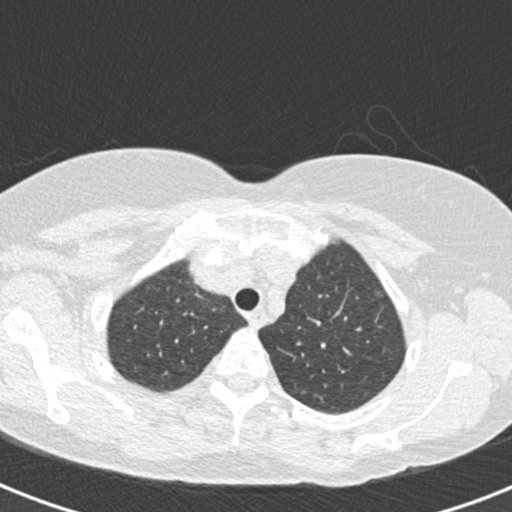
Slice 138/166 of a chest CT, counting up from the lowest; image width 290 mm, slice thickness 2.00 mm. Pulmonary nodule outlined by three of the four readers; box left=373, top=290, right=385, bottom=300 (the union of the readers' outlines on this slice); longest diameter on this slice 4.6–7.4 mm across the three outlines. Ratings across the readers, for the whole nodule: texture from 1/5 (non-solid) to 4/5 across the three readers; margin from 1/5 (indistinct) to 5/5 (circumscribed) across the three readers; sphericity from 4/5 to 5/5 (round) across the three readers; calcification absent from all three readers; internal structure soft tissue, all three readers agreeing; subtlety from 1/5 to 4/5 across the three readers; malignancy likelihood 3/5 from all three readers. Scale key (1–5): texture non-solid→solid, margin indistinct→circumscribed, sphericity linear→round, subtlety extremely subtle→obvious, malignancy likelihood highly unlikely→highly suspicious of cancer. Box edges are in pixels from the top-left corner of the image.
Tube voltage 120 kVp; convolution kernel B30f.